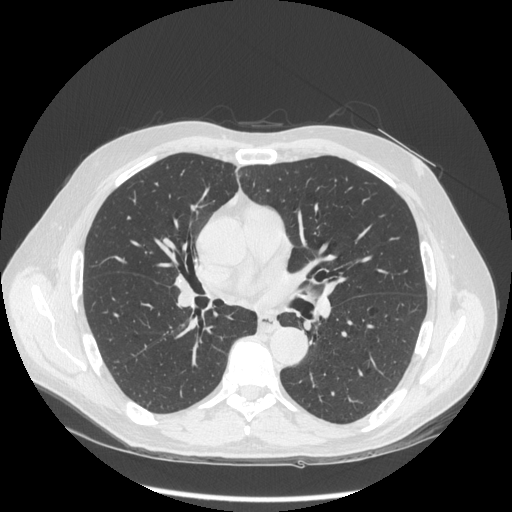
Chest CT, axial plane, 120 kVp, kernel STANDARD. Slice 152/297 from the bottom of the scan; thickness 1.25 mm; image width 403 mm.
No nodule 3 mm or larger was outlined here by any reader.